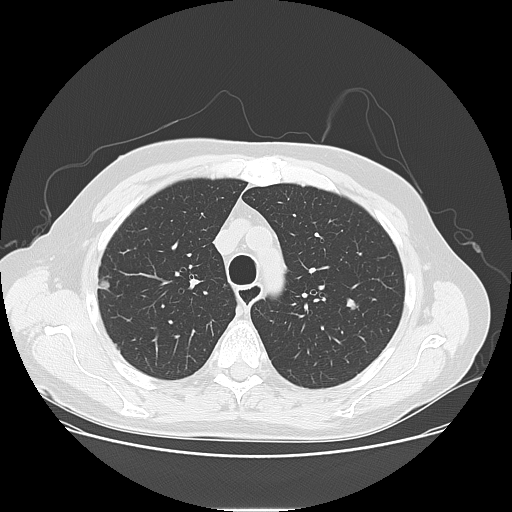
Chest CT, axial plane, 120 kVp, kernel LUNG. Slice 104/141 from the bottom of the scan; thickness 2.50 mm; image width 390 mm.
Two pulmonary nodules are outlined on this slice; from the image's left to its right: (1) Pulmonary nodule at left=98, top=280, right=110, bottom=290 (box = the union of the readers' outlines on this slice), outlined by all four readers; longest diameter on this slice 8.5 mm on average over the four outlines (7.5–9.4 mm). The readers' prevailing ratings and who disagreed, for the whole nodule: texture 5/5 (solid), all four readers agreeing; margin split among the readers: 4/5 (two), 5/5 (circumscribed) (two); sphericity split among the readers: 4/5 (two), 5/5 (round) (two); calcification absent from all four readers; internal structure soft tissue, all four readers agreeing; subtlety 5/5 from all four readers; malignancy likelihood 5/5 by two of four readers; the rest gave 3/5 (one), 4/5 (one). (2) Pulmonary nodule outlined by all four readers; box left=346, top=297, right=359, bottom=311 (the union of the readers' outlines on this slice); longest diameter on this slice 9.3–11.6 mm across the four outlines. Ratings across the readers, for the whole nodule: texture 5/5 (solid), all four readers agreeing; margin from 4/5 to 5/5 (circumscribed) across the four readers; sphericity from 3/5 (ovoid) to 4/5 across the four readers; calcification: absent (three), non-central calcification (one); internal structure soft tissue from all four readers; subtlety 4–5/5 (the readers disagree); malignancy likelihood rated between 3 and 5 out of 5 by the four readers. Scale key (1–5): texture non-solid→solid, margin indistinct→circumscribed, sphericity linear→round, subtlety extremely subtle→obvious, malignancy likelihood highly unlikely→highly suspicious of cancer. Box edges are in pixels from the top-left corner of the image.